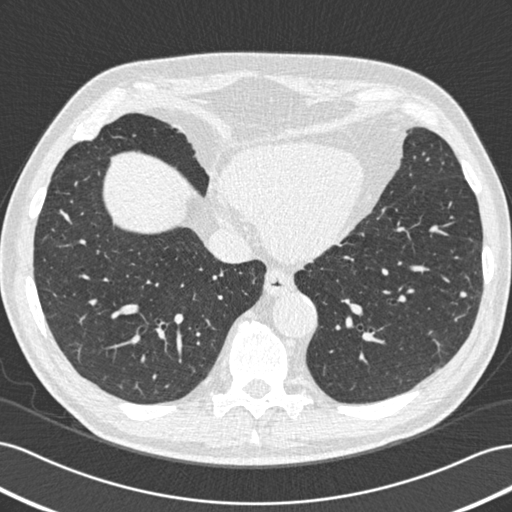
Slice 182/506 of a chest CT, counting up from the lowest; image width 358 mm, slice thickness 0.75 mm. Pulmonary nodule, outlined by all four readers. Box on this slice left=460, top=291, right=467, bottom=298, the union of the readers' outlines on this slice; median longest diameter on this slice 5.5 mm (readers' outlines 4.1–5.6 mm). Median ratings and the readers' spread, for the whole nodule: texture 5/5 (solid) from all four readers; margin 4.5/5 at the median of four readers, spread 3/5 to 5/5 (circumscribed); sphericity 3/5 (ovoid) at the median of four readers, spread 3/5 (ovoid) to 5/5 (round); calcification absent from all four readers; internal structure soft tissue from all four readers; subtlety 2.5/5 at the median of four readers, spread 2–3; malignancy likelihood 2.5/5 at the median of four readers, spread 1–3. Scale key (1–5): texture non-solid→solid, margin indistinct→circumscribed, sphericity linear→round, subtlety extremely subtle→obvious, malignancy likelihood highly unlikely→highly suspicious of cancer. Box edges are in pixels from the top-left corner of the image.
Tube voltage 120 kVp; convolution kernel B30f.